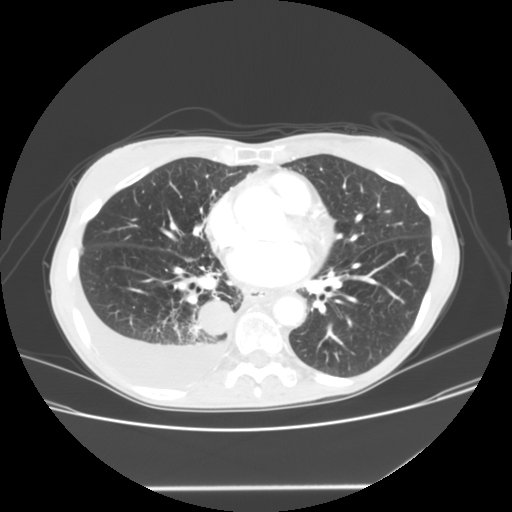
Axial slice 60 of 133 of a chest CT (slice 1 is the lowest), reconstructed with the STANDARD kernel at 120 kVp; 2.50 mm slice thickness and 360 mm image width.
Pulmonary nodule outlined by two of the four readers; box left=199, top=299, right=232, bottom=334 (the union of the readers' outlines on this slice); longest diameter on this slice 25.1 mm on average over the two outlines (24.4–25.9 mm). Ratings, by the readers' most common answer with dissent counted, for the whole nodule: texture split among the readers: 4/5 (one), 5/5 (solid) (one); margin 5/5 (circumscribed) from both readers; sphericity split among the readers: 4/5 (one), 5/5 (round) (one); calcification absent, both readers agreeing; internal structure soft tissue from both readers; subtlety 5/5 from both readers; malignancy likelihood split among the readers: 2/5 (one), 3/5 (one). Scale key (1–5): texture non-solid→solid, margin indistinct→circumscribed, sphericity linear→round, subtlety extremely subtle→obvious, malignancy likelihood highly unlikely→highly suspicious of cancer. Box edges are in pixels from the top-left corner of the image.